One axial slice (112 of 258, counting up from the lowest) of a chest CT acquired at 120 kVp with the STANDARD kernel; the image is 440 mm wide and the slice is 1.25 mm thick.
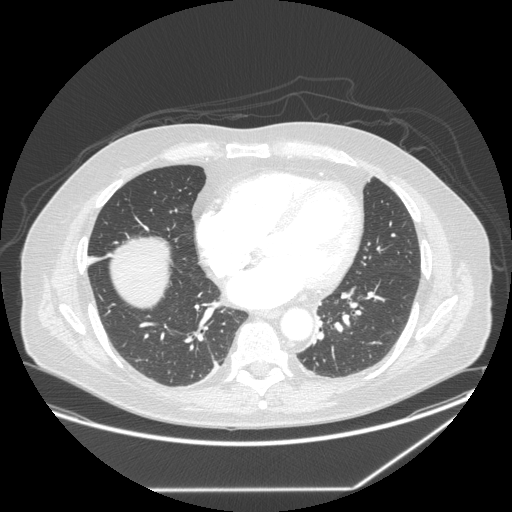
Pulmonary nodule outlined by all four readers, one of them on this slice; box left=386, top=330, right=395, bottom=334 (the one reader's outline on this slice); longest diameter on this slice 8.2 mm. Ratings across the readers, for the whole nodule: texture 5/5 (solid), all four readers agreeing; margin from 4/5 to 5/5 (circumscribed) across the four readers; sphericity from 3/5 (ovoid) to 5/5 (round) across the four readers; calcification absent, all four readers agreeing; internal structure soft tissue from all four readers; subtlety 3–5/5 (the readers disagree); malignancy likelihood 2–5/5 (the readers disagree). Scale key (1–5): texture non-solid→solid, margin indistinct→circumscribed, sphericity linear→round, subtlety extremely subtle→obvious, malignancy likelihood highly unlikely→highly suspicious of cancer. Box edges are in pixels from the top-left corner of the image.